Chest CT, axial plane, 120 kVp, kernel BONE. Slice 57/208 from the bottom of the scan; thickness 1.25 mm; image width 370 mm.
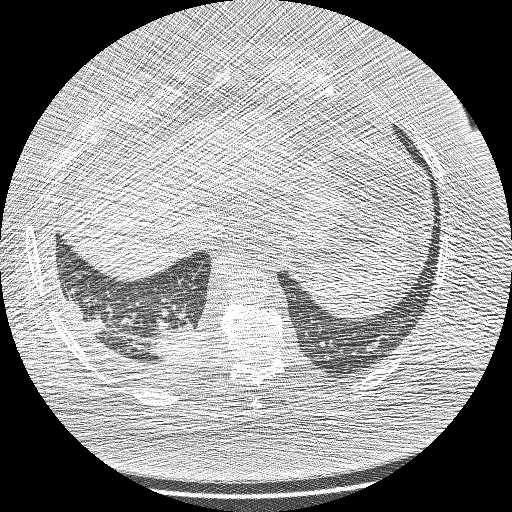
Pulmonary nodule at left=368, top=343, right=379, bottom=351 (box = the one reader's outline on this slice), outlined by all four readers, one of them on this slice; longest diameter on this slice 9.4 mm. Ratings, by the readers' most common answer with dissent counted, for the whole nodule: texture 5/5 (solid) from all four readers; margin 4/5, all four readers agreeing; sphericity 5/5 (round) by two of four readers; the rest gave 3/5 (ovoid) (one), 4/5 (one); calcification absent by three of four readers, central calcification (one); internal structure soft tissue from all four readers; subtlety 5/5 by two of four readers; the rest gave 3/5 (one), 4/5 (one); malignancy likelihood split among the readers: 1/5 (one), 3/5 (one), 4/5 (one), 5/5 (one). Scale key (1–5): texture non-solid→solid, margin indistinct→circumscribed, sphericity linear→round, subtlety extremely subtle→obvious, malignancy likelihood highly unlikely→highly suspicious of cancer. Box edges are in pixels from the top-left corner of the image.